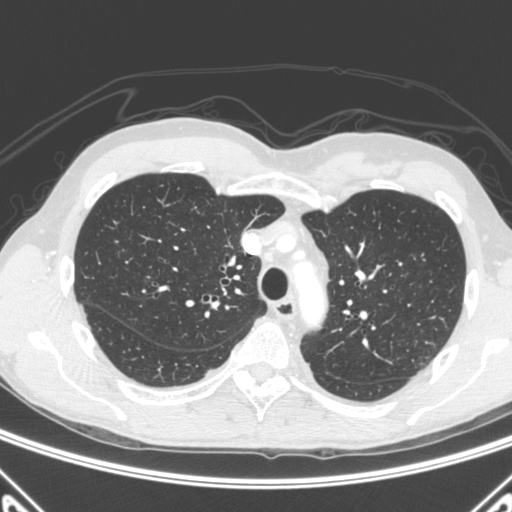
Axial slice 314 of 445 of a chest CT (slice 1 is the lowest), reconstructed with the C kernel at 120 kVp; 1.50 mm slice thickness and 346 mm image width.
This slice carries no reader outline of a nodule 3 mm or larger.